One axial slice (93 of 143, counting up from the lowest) of a chest CT acquired at 120 kVp with the LUNG kernel; the image is 400 mm wide and the slice is 2.50 mm thick.
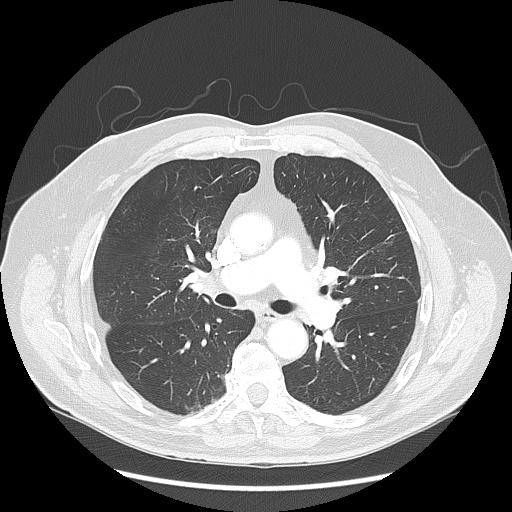
Pulmonary nodule outlined by one of the four readers; box left=374, top=284, right=379, bottom=290 (that reader's outline on this slice); longest diameter on this slice 4.9 mm. Ratings by that reader, for the whole nodule: texture 5/5 (solid); margin 5/5 (circumscribed); sphericity 5/5 (round); calcification absent; internal structure soft tissue; subtlety 2/5; malignancy likelihood 2/5. Scale key (1–5): texture non-solid→solid, margin indistinct→circumscribed, sphericity linear→round, subtlety extremely subtle→obvious, malignancy likelihood highly unlikely→highly suspicious of cancer. Box edges are in pixels from the top-left corner of the image.